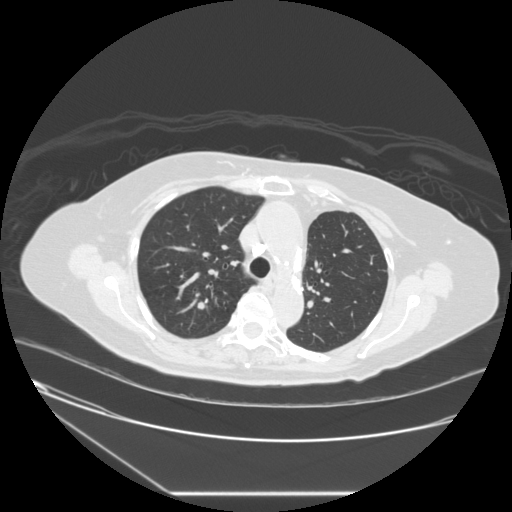
Axial chest CT slice 181 of 241 (counted from the lowest slice); 1.25 mm thick, image width 396 mm. Pulmonary nodule outlined three times (the source holds two more outlines, not used); box left=197, top=298, right=208, bottom=310 (the union of the readers' outlines on this slice); median longest diameter on this slice 11.0 mm (readers' outlines 7.1–11.5 mm). Median ratings and the readers' spread, for the whole nodule: texture 5/5 (solid) at the median of three readers, spread 4/5 to 5/5 (solid); median margin 4/5 (readers ranged 4/5 to 5/5 (circumscribed)); median sphericity 3/5 (ovoid) (readers ranged 3/5 (ovoid) to 4/5); calcification: non-central calcification (two), absent (one); internal structure soft tissue from all three readers; subtlety 5/5 from all three readers; malignancy likelihood 3/5 at the median of three readers, spread 2–3. Scale key (1–5): texture non-solid→solid, margin indistinct→circumscribed, sphericity linear→round, subtlety extremely subtle→obvious, malignancy likelihood highly unlikely→highly suspicious of cancer. Box edges are in pixels from the top-left corner of the image.
Tube voltage 120 kVp; convolution kernel STANDARD.